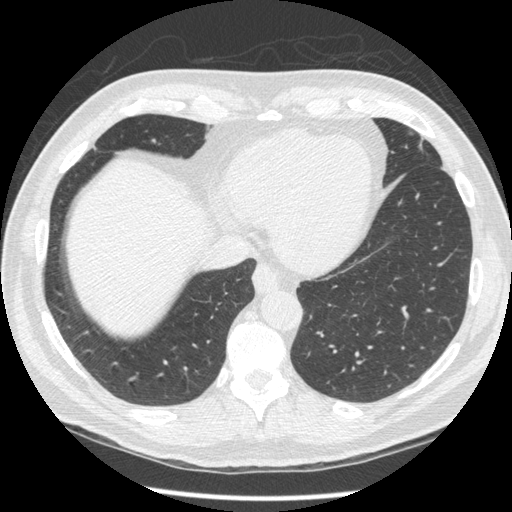
Axial chest CT slice 107 of 452 (counted from the lowest slice); 1.25 mm thick, image width 360 mm. Pulmonary nodule outlined by one of the four readers; box left=151, top=138, right=157, bottom=144 (that reader's outline on this slice); longest diameter on this slice 4.4 mm. That reader's ratings, for the whole nodule: texture 5/5 (solid); margin 5/5 (circumscribed); sphericity 5/5 (round); calcification absent; internal structure soft tissue; subtlety 5/5; malignancy likelihood 3/5. Scale key (1–5): texture non-solid→solid, margin indistinct→circumscribed, sphericity linear→round, subtlety extremely subtle→obvious, malignancy likelihood highly unlikely→highly suspicious of cancer. Box edges are in pixels from the top-left corner of the image.
Scan settings: 120 kVp, STANDARD reconstruction kernel.